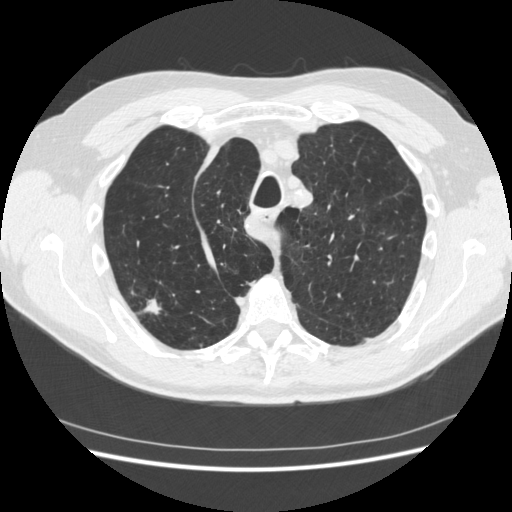
Axial chest CT slice 358 of 481 (counted from the lowest slice); tube voltage 120 kVp, convolution kernel STANDARD; slices 1.25 mm thick, image width 360 mm.
Pulmonary nodule at left=131, top=288, right=164, bottom=316 (box = the union of the readers' outlines on this slice), outlined by all four readers; median longest diameter on this slice 15.0 mm (readers' outlines 13.1–28.7 mm). Median ratings and the readers' spread, for the whole nodule: median texture 5/5 (solid) (readers ranged 4/5 to 5/5 (solid)); median margin 2.5/5 (readers ranged 1/5 (indistinct) to 4/5); sphericity 3.5/5 at the median of four readers, spread 2/5 to 5/5 (round); calcification absent from all four readers; internal structure soft tissue from all four readers; subtlety 5/5, all four readers agreeing; median malignancy likelihood 5/5 (readers ranged 4–5). Scale key (1–5): texture non-solid→solid, margin indistinct→circumscribed, sphericity linear→round, subtlety extremely subtle→obvious, malignancy likelihood highly unlikely→highly suspicious of cancer. Box edges are in pixels from the top-left corner of the image.